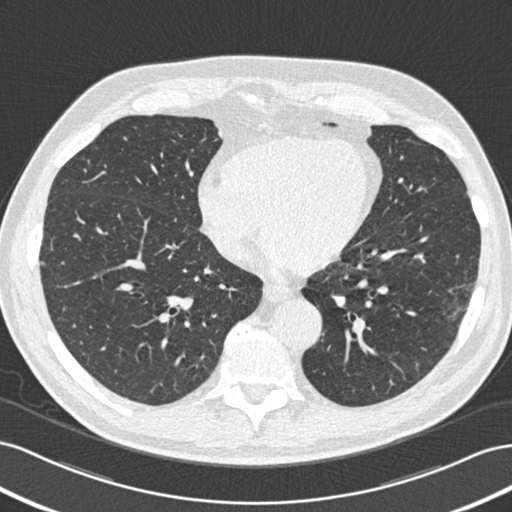
Axial chest CT slice 209 of 506 (counted from the lowest slice); tube voltage 120 kVp, convolution kernel B30f; slices 0.75 mm thick, image width 358 mm.
Pulmonary nodule outlined by all four readers, two of them on this slice; box left=41, top=262, right=44, bottom=265 (the union of the readers' outlines on this slice); median longest diameter on this slice 2.2 mm (readers' outlines 2.0–2.5 mm). Median ratings and the readers' spread, for the whole nodule: texture 5/5 (solid), all four readers agreeing; median margin 4/5 (readers ranged 3/5 to 5/5 (circumscribed)); median sphericity 5/5 (round) (readers ranged 3/5 (ovoid) to 5/5 (round)); calcification absent from all four readers; internal structure soft tissue from all four readers; subtlety 4/5 at the median of four readers, spread 3–5; median malignancy likelihood 2.5/5 (readers ranged 1–4). Scale key (1–5): texture non-solid→solid, margin indistinct→circumscribed, sphericity linear→round, subtlety extremely subtle→obvious, malignancy likelihood highly unlikely→highly suspicious of cancer. Box edges are in pixels from the top-left corner of the image.